One axial slice (167 of 214, counting up from the lowest) of a chest CT acquired at 120 kVp with the STANDARD kernel; the image is 360 mm wide and the slice is 1.25 mm thick.
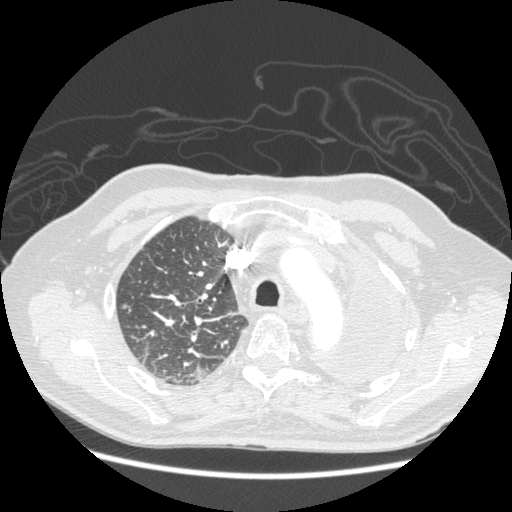
Pulmonary nodule at left=122, top=303, right=127, bottom=310 (box = that reader's outline on this slice), outlined by one of the four readers; longest diameter on this slice 5.7 mm. Ratings by that reader, for the whole nodule: texture 5/5 (solid); margin 5/5 (circumscribed); sphericity 5/5 (round); calcification absent; internal structure soft tissue; subtlety 3/5; malignancy likelihood 1/5. Scale key (1–5): texture non-solid→solid, margin indistinct→circumscribed, sphericity linear→round, subtlety extremely subtle→obvious, malignancy likelihood highly unlikely→highly suspicious of cancer. Box edges are in pixels from the top-left corner of the image.